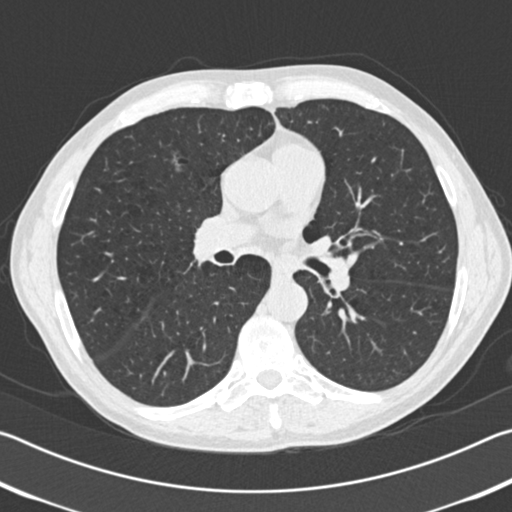
This is axial slice 102 of 192 (slice 1 is the lowest) of a chest CT; the image is 340 mm wide and the slice is 2.00 mm thick. Pulmonary nodule outlined by one of the four readers; box left=171, top=156, right=183, bottom=173 (that reader's outline on this slice); longest diameter on this slice 11.8 mm. Ratings by that reader, for the whole nodule: texture 1/5 (non-solid); margin 2/5; sphericity 3/5 (ovoid); calcification absent; internal structure soft tissue; subtlety 2/5; malignancy likelihood 3/5. Scale key (1–5): texture non-solid→solid, margin indistinct→circumscribed, sphericity linear→round, subtlety extremely subtle→obvious, malignancy likelihood highly unlikely→highly suspicious of cancer. Box edges are in pixels from the top-left corner of the image.
Tube voltage 120 kVp; convolution kernel B30f.